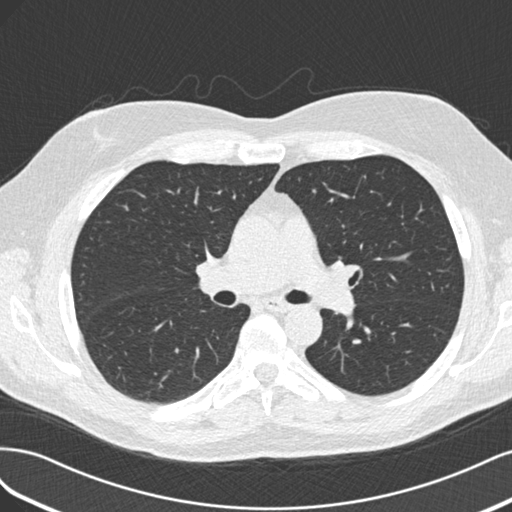
Chest CT, axial plane, 120 kVp, kernel B30f. Slice 117/193 from the bottom of the scan; thickness 2.00 mm; image width 360 mm.
No nodule 3 mm or larger was outlined here by any reader.